Chest CT, axial plane, 135 kVp, kernel FC01. Slice 91/102 from the bottom of the scan; thickness 3.00 mm; image width 331 mm.
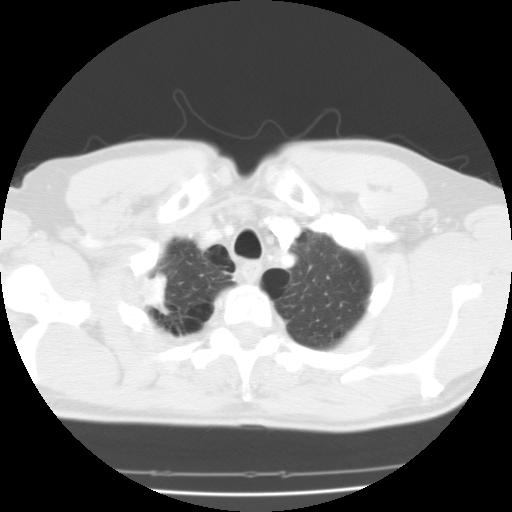
Pulmonary nodule outlined by two of the four readers; box left=140, top=271, right=170, bottom=316 (the union of the readers' outlines on this slice); median longest diameter on this slice 29.9 mm (readers' outlines 28.4–31.4 mm). Ratings, median across the readers with their spread, for the whole nodule: texture 5/5 (solid), both readers agreeing; median margin 2.5/5 (readers ranged 1/5 (indistinct) to 4/5); sphericity 3.5/5 at the median of two readers, spread 3/5 (ovoid) to 4/5; calcification absent, both readers agreeing; internal structure soft tissue from both readers; median subtlety 4/5 (readers ranged 3–5); median malignancy likelihood 2.5/5 (readers ranged 1–4). Scale key (1–5): texture non-solid→solid, margin indistinct→circumscribed, sphericity linear→round, subtlety extremely subtle→obvious, malignancy likelihood highly unlikely→highly suspicious of cancer. Box edges are in pixels from the top-left corner of the image.